Chest CT, axial plane, 120 kVp, kernel STANDARD. Slice 305/481 from the bottom of the scan; thickness 1.25 mm; image width 380 mm.
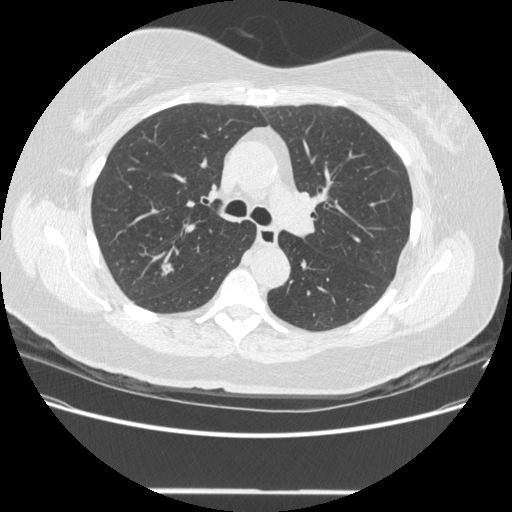
Pulmonary nodule at left=160, top=262, right=174, bottom=277 (box = the union of the readers' outlines on this slice), outlined by three of the four readers; median longest diameter on this slice 12.2 mm (readers' outlines 10.3–12.4 mm). Median ratings and the readers' spread, for the whole nodule: texture 4/5 from all three readers; margin 4/5 at the median of three readers, spread 3/5 to 4/5; sphericity 3/5 (ovoid) at the median of three readers, spread 3/5 (ovoid) to 4/5; calcification absent, all three readers agreeing; internal structure soft tissue, all three readers agreeing; subtlety 4/5 at the median of three readers, spread 4–5; median malignancy likelihood 5/5 (readers ranged 4–5). Scale key (1–5): texture non-solid→solid, margin indistinct→circumscribed, sphericity linear→round, subtlety extremely subtle→obvious, malignancy likelihood highly unlikely→highly suspicious of cancer. Box edges are in pixels from the top-left corner of the image.